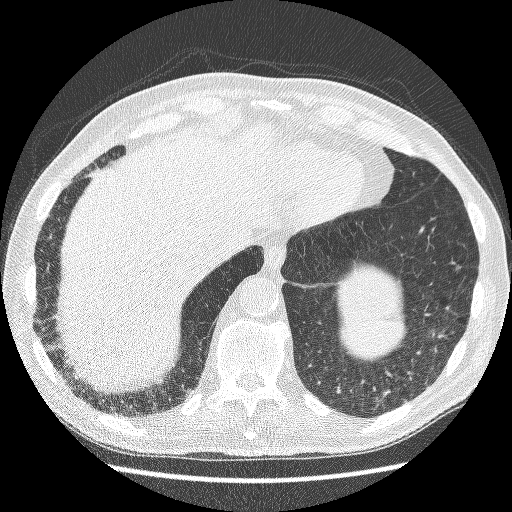
One axial slice (51 of 241, counting up from the lowest) of a chest CT acquired at 120 kVp with the BONE kernel; the image is 360 mm wide and the slice is 1.25 mm thick.
Pulmonary nodule at left=454, top=263, right=462, bottom=273 (box = the union of the readers' outlines on this slice), outlined by all four readers, three of them on this slice; median longest diameter on this slice 6.6 mm (readers' outlines 3.8–7.9 mm). Median ratings and the readers' spread, for the whole nodule: texture 5/5 (solid), all four readers agreeing; median margin 4.5/5 (readers ranged 4/5 to 5/5 (circumscribed)); median sphericity 4/5 (readers ranged 3/5 (ovoid) to 4/5); calcification: absent (three), solid calcification (one); internal structure soft tissue from all four readers; median subtlety 4/5 (readers ranged 3–5); median malignancy likelihood 3/5 (readers ranged 1–3). Scale key (1–5): texture non-solid→solid, margin indistinct→circumscribed, sphericity linear→round, subtlety extremely subtle→obvious, malignancy likelihood highly unlikely→highly suspicious of cancer. Box edges are in pixels from the top-left corner of the image.